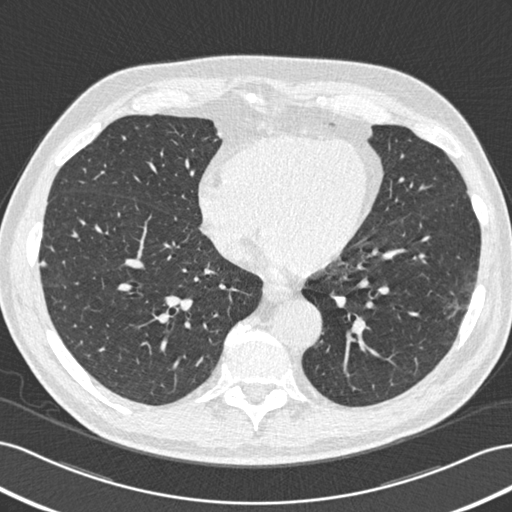
Slice 208/506 of a chest CT, counting up from the lowest; image width 358 mm, slice thickness 0.75 mm. Pulmonary nodule, outlined by all four readers. Box on this slice left=39, top=261, right=47, bottom=267, the union of the readers' outlines on this slice; longest diameter on this slice 4.5 mm on average over the four outlines (4.1–5.1 mm). Ratings, by the readers' most common answer with dissent counted, for the whole nodule: texture 5/5 (solid) from all four readers; margin 4/5 by two of four readers; the rest gave 3/5 (one), 5/5 (circumscribed) (one); sphericity 5/5 (round) by three of four readers; the rest gave 3/5 (ovoid) (one); calcification absent from all four readers; internal structure soft tissue, all four readers agreeing; subtlety 4/5 by two of four readers; the rest gave 3/5 (one), 5/5 (one); malignancy likelihood split among the readers: 1/5 (one), 2/5 (one), 3/5 (one), 4/5 (one). Scale key (1–5): texture non-solid→solid, margin indistinct→circumscribed, sphericity linear→round, subtlety extremely subtle→obvious, malignancy likelihood highly unlikely→highly suspicious of cancer. Box edges are in pixels from the top-left corner of the image.
Acquired at 120 kVp and reconstructed with the B30f kernel.